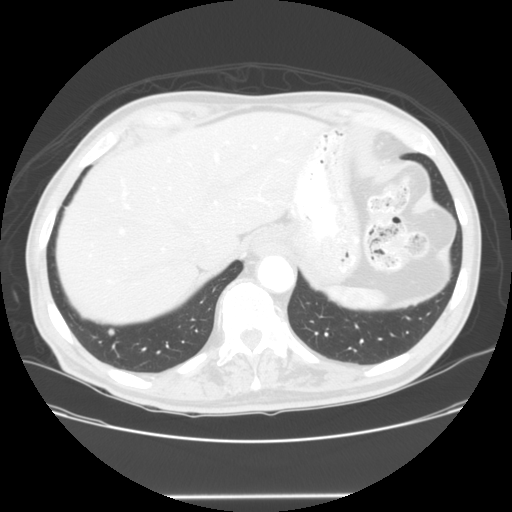
Chest CT, axial plane, 120 kVp, kernel STANDARD. Slice 28/128 from the bottom of the scan; thickness 2.50 mm; image width 380 mm.
Pulmonary nodule at left=107, top=328, right=114, bottom=335 (box = the union of the readers' outlines on this slice), outlined by all four readers; median longest diameter on this slice 6.1 mm (readers' outlines 5.0–6.4 mm). Ratings, median across the readers with their spread, for the whole nodule: texture 5/5 (solid) from all four readers; median margin 4.5/5 (readers ranged 4/5 to 5/5 (circumscribed)); median sphericity 4/5 (readers ranged 3/5 (ovoid) to 5/5 (round)); calcification absent from all four readers; internal structure soft tissue from all four readers; median subtlety 4/5 (readers ranged 3–5); median malignancy likelihood 3/5 (readers ranged 2–4). Scale key (1–5): texture non-solid→solid, margin indistinct→circumscribed, sphericity linear→round, subtlety extremely subtle→obvious, malignancy likelihood highly unlikely→highly suspicious of cancer. Box edges are in pixels from the top-left corner of the image.